Chest CT, axial plane, 120 kVp, kernel BONE. Slice 56/250 from the bottom of the scan; thickness 1.25 mm; image width 300 mm.
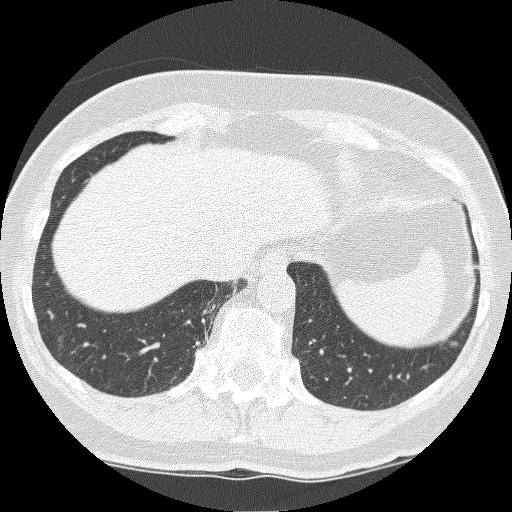
Pulmonary nodule, outlined by three of the four readers. Box on this slice left=448, top=339, right=460, bottom=348, the union of the readers' outlines on this slice; median longest diameter on this slice 6.6 mm (readers' outlines 4.5–7.2 mm). Ratings, median across the readers with their spread, for the whole nodule: median texture 5/5 (solid) (readers ranged 4/5 to 5/5 (solid)); margin 4/5 at the median of three readers, spread 3/5 to 4/5; sphericity 3/5 (ovoid) from all three readers; calcification absent, all three readers agreeing; internal structure soft tissue, all three readers agreeing; subtlety 5/5 at the median of three readers, spread 4–5; median malignancy likelihood 4/5 (readers ranged 3–4). Scale key (1–5): texture non-solid→solid, margin indistinct→circumscribed, sphericity linear→round, subtlety extremely subtle→obvious, malignancy likelihood highly unlikely→highly suspicious of cancer. Box edges are in pixels from the top-left corner of the image.